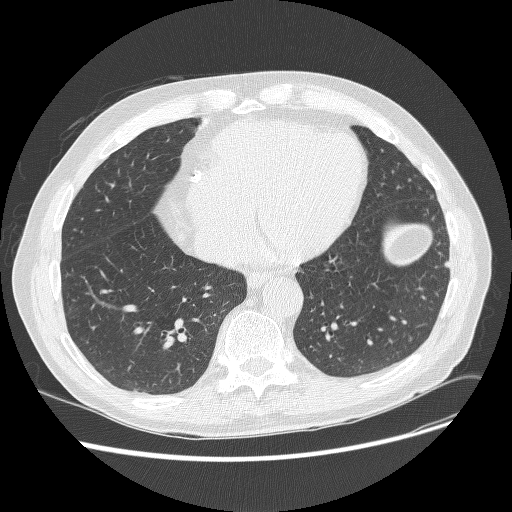
Axial slice 101 of 268 of a chest CT (slice 1 is the lowest), reconstructed with the BONE kernel at 120 kVp; 1.25 mm slice thickness and 380 mm image width.
Pulmonary nodule at left=443, top=261, right=450, bottom=268 (box = the union of the readers' outlines on this slice), outlined by three of the four readers; median longest diameter on this slice 5.4 mm (readers' outlines 5.4–6.8 mm). Ratings, median across the readers with their spread, for the whole nodule: texture 5/5 (solid) at the median of three readers, spread 4/5 to 5/5 (solid); margin 5/5 (circumscribed) at the median of three readers, spread 2/5 to 5/5 (circumscribed); median sphericity 5/5 (round) (readers ranged 3/5 (ovoid) to 5/5 (round)); calcification absent from all three readers; internal structure soft tissue, all three readers agreeing; median subtlety 4/5 (readers ranged 3–4); median malignancy likelihood 3/5 (readers ranged 2–3). Scale key (1–5): texture non-solid→solid, margin indistinct→circumscribed, sphericity linear→round, subtlety extremely subtle→obvious, malignancy likelihood highly unlikely→highly suspicious of cancer. Box edges are in pixels from the top-left corner of the image.